Axial chest CT slice 103 of 258 (counted from the lowest slice); tube voltage 120 kVp, convolution kernel STANDARD; slices 1.25 mm thick, image width 440 mm.
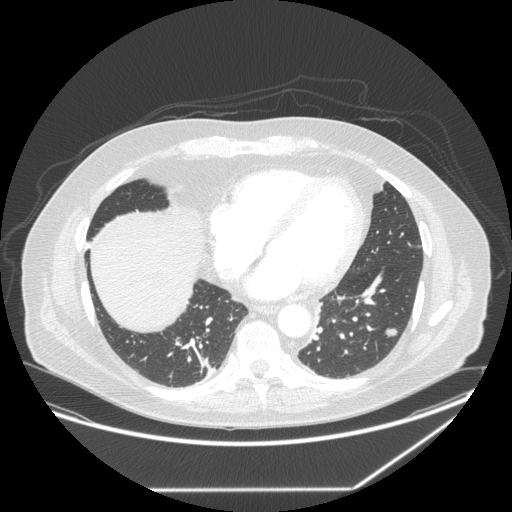
Pulmonary nodule, outlined by all four readers. Box on this slice left=384, top=328, right=398, bottom=338, the union of the readers' outlines on this slice; longest diameter on this slice 9.0–11.7 mm across the four outlines. Ratings across the readers, for the whole nodule: texture 5/5 (solid), all four readers agreeing; margin from 4/5 to 5/5 (circumscribed) across the four readers; sphericity from 3/5 (ovoid) to 5/5 (round) across the four readers; calcification absent, all four readers agreeing; internal structure soft tissue from all four readers; subtlety 3–5/5 (the readers disagree); malignancy likelihood 2–5/5 (the readers disagree). Scale key (1–5): texture non-solid→solid, margin indistinct→circumscribed, sphericity linear→round, subtlety extremely subtle→obvious, malignancy likelihood highly unlikely→highly suspicious of cancer. Box edges are in pixels from the top-left corner of the image.